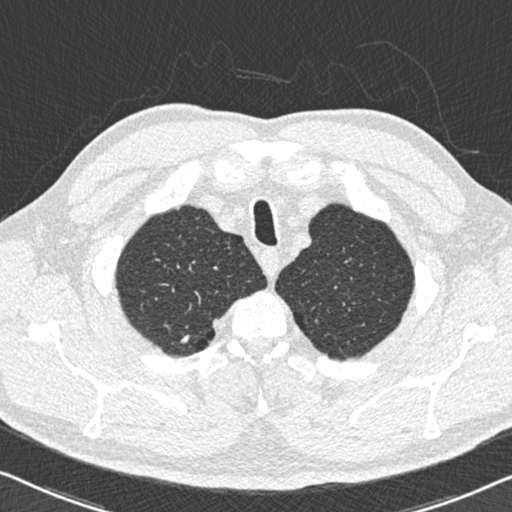
Axial slice 507 of 558 of a chest CT (slice 1 is the lowest), reconstructed with the B30f kernel at 120 kVp; 0.75 mm slice thickness and 332 mm image width.
Pulmonary nodule at left=180, top=334, right=191, bottom=344 (box = the union of the readers' outlines on this slice), outlined by all four readers; longest diameter on this slice 6.0–8.5 mm across the four outlines. The readers' ratings, as ranges where they differ, for the whole nodule: texture from 4/5 to 5/5 (solid) across the four readers; margin from 4/5 to 5/5 (circumscribed) across the four readers; sphericity from 2/5 to 5/5 (round) across the four readers; calcification: absent (three), solid calcification (one); internal structure soft tissue from all four readers; subtlety 3–5/5 (the readers disagree); malignancy likelihood rated between 1 and 3 out of 5 by the four readers. Scale key (1–5): texture non-solid→solid, margin indistinct→circumscribed, sphericity linear→round, subtlety extremely subtle→obvious, malignancy likelihood highly unlikely→highly suspicious of cancer. Box edges are in pixels from the top-left corner of the image.